Chest CT, axial plane, 120 kVp, kernel C. Slice 198/350 from the bottom of the scan; thickness 1.50 mm; image width 371 mm.
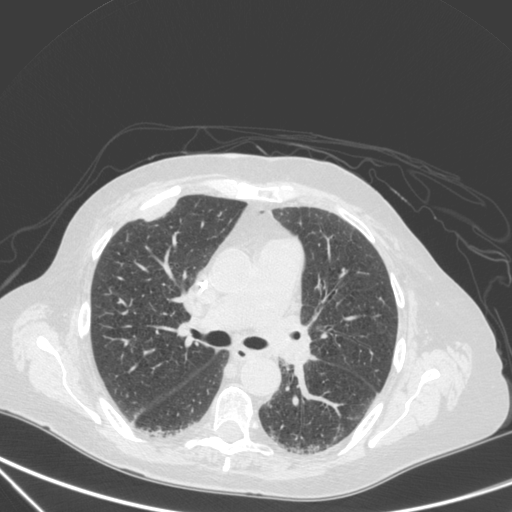
Pulmonary nodule, outlined by one of the four readers. Box on this slice left=144, top=203, right=175, bottom=221, that reader's outline on this slice; longest diameter on this slice 25.6 mm. That reader's ratings, for the whole nodule: texture 5/5 (solid); margin 4/5; sphericity 2/5; calcification absent; internal structure soft tissue; subtlety 5/5; malignancy likelihood 4/5. Scale key (1–5): texture non-solid→solid, margin indistinct→circumscribed, sphericity linear→round, subtlety extremely subtle→obvious, malignancy likelihood highly unlikely→highly suspicious of cancer. Box edges are in pixels from the top-left corner of the image.